One axial slice (90 of 244, counting up from the lowest) of a chest CT acquired at 120 kVp with the BONE kernel; the image is 345 mm wide and the slice is 1.25 mm thick.
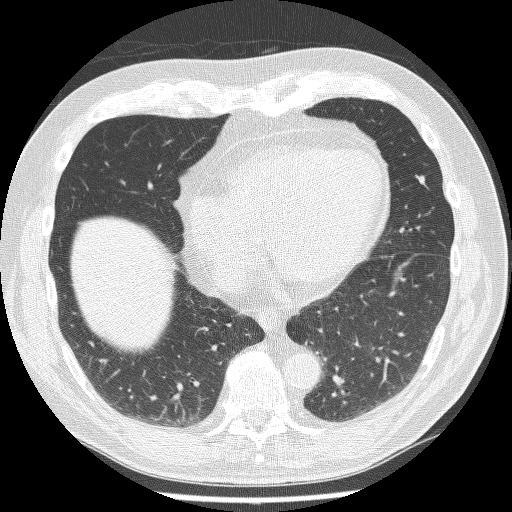
Pulmonary nodule, outlined by all four readers. Box on this slice left=417, top=175, right=426, bottom=185, the union of the readers' outlines on this slice; median longest diameter on this slice 6.5 mm (readers' outlines 5.8–7.0 mm). Median ratings and the readers' spread, for the whole nodule: texture 5/5 (solid) at the median of four readers, spread 4/5 to 5/5 (solid); margin 4.5/5 at the median of four readers, spread 2/5 to 5/5 (circumscribed); sphericity 3/5 (ovoid) at the median of four readers, spread 2/5 to 4/5; calcification absent, all four readers agreeing; internal structure soft tissue from all four readers; median subtlety 4/5 (readers ranged 3–5); median malignancy likelihood 3/5 (readers ranged 2–3). Scale key (1–5): texture non-solid→solid, margin indistinct→circumscribed, sphericity linear→round, subtlety extremely subtle→obvious, malignancy likelihood highly unlikely→highly suspicious of cancer. Box edges are in pixels from the top-left corner of the image.